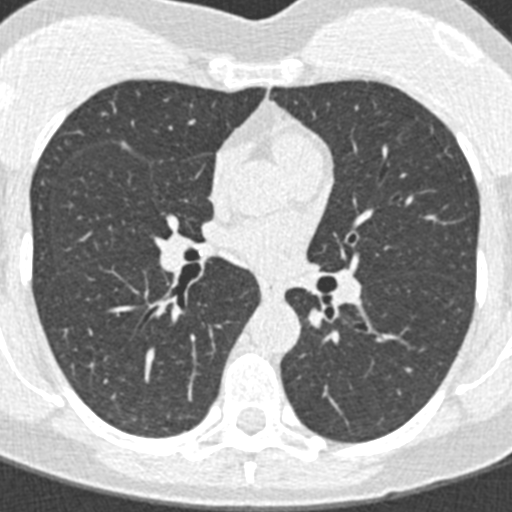
Axial chest CT slice 199 of 376 (counted from the lowest slice); tube voltage 120 kVp, convolution kernel B30f; slices 0.75 mm thick, image width 236 mm.
Pulmonary nodule at left=121, top=140, right=130, bottom=150 (box = the one reader's outline on this slice), outlined by three of the four readers, one of them on this slice; longest diameter on this slice 5.9 mm. The readers' ratings, as ranges where they differ, for the whole nodule: texture 5/5 (solid) from all three readers; margin from 4/5 to 5/5 (circumscribed) across the three readers; sphericity from 3/5 (ovoid) to 4/5 across the three readers; calcification: solid calcification (two), absent (one); internal structure soft tissue, all three readers agreeing; subtlety from 3/5 to 5/5 across the three readers; malignancy likelihood from 1/5 to 3/5 across the three readers. Scale key (1–5): texture non-solid→solid, margin indistinct→circumscribed, sphericity linear→round, subtlety extremely subtle→obvious, malignancy likelihood highly unlikely→highly suspicious of cancer. Box edges are in pixels from the top-left corner of the image.